Axial chest CT slice 36 of 108 (counted from the lowest slice); tube voltage 130 kVp, convolution kernel B31s; slices 3.00 mm thick, image width 322 mm.
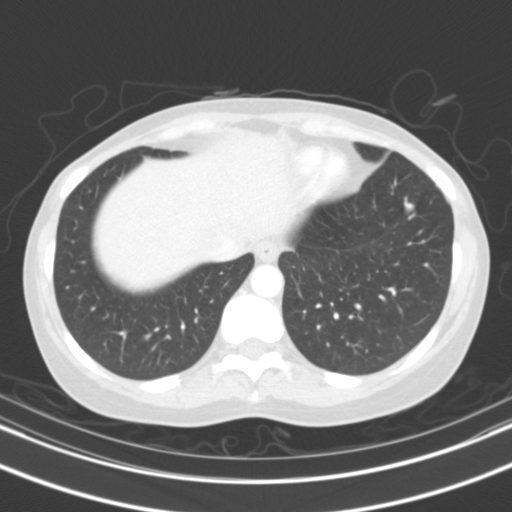
Pulmonary nodule outlined by all four readers; box left=404, top=202, right=415, bottom=213 (the union of the readers' outlines on this slice); longest diameter on this slice 7.0 mm on average over the four outlines (5.9–7.7 mm). Ratings, by the readers' most common answer with dissent counted, for the whole nodule: texture 5/5 (solid), all four readers agreeing; margin split among the readers: 4/5 (two), 5/5 (circumscribed) (two); sphericity 3/5 (ovoid) by two of four readers; the rest gave 4/5 (one), 5/5 (round) (one); calcification solid calcification, all four readers agreeing; internal structure soft tissue from all four readers; most readers (three of four) put subtlety at 4/5, others 5/5 (one); malignancy likelihood 1/5 from all four readers. Scale key (1–5): texture non-solid→solid, margin indistinct→circumscribed, sphericity linear→round, subtlety extremely subtle→obvious, malignancy likelihood highly unlikely→highly suspicious of cancer. Box edges are in pixels from the top-left corner of the image.